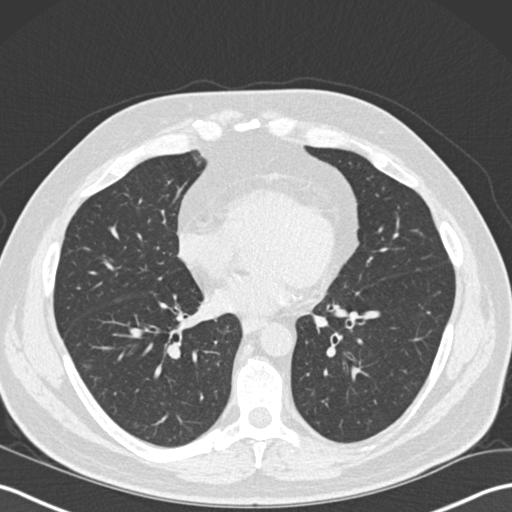
Chest CT, axial plane, 120 kVp, kernel B30f. Slice 88/191 from the bottom of the scan; thickness 2.00 mm; image width 350 mm.
Pulmonary nodule outlined by all four readers, three of them on this slice; box left=415, top=268, right=421, bottom=271 (the union of the readers' outlines on this slice); longest diameter on this slice 1.5–4.3 mm across the three outlines. The readers' ratings, as ranges where they differ, for the whole nodule: texture from 1/5 (non-solid) to 5/5 (solid) across the four readers; margin from 2/5 to 4/5 across the four readers; sphericity 3/5 (ovoid) from all four readers; calcification absent, all four readers agreeing; internal structure soft tissue, all four readers agreeing; subtlety from 2/5 to 5/5 across the four readers; malignancy likelihood 2/5 from all four readers. Scale key (1–5): texture non-solid→solid, margin indistinct→circumscribed, sphericity linear→round, subtlety extremely subtle→obvious, malignancy likelihood highly unlikely→highly suspicious of cancer. Box edges are in pixels from the top-left corner of the image.